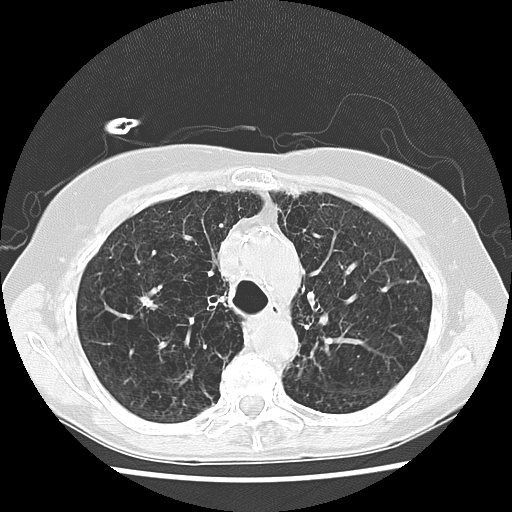
One axial slice (100 of 133, counting up from the lowest) of a chest CT acquired at 120 kVp with the LUNG kernel; the image is 320 mm wide and the slice is 2.50 mm thick.
Pulmonary nodule at left=137, top=296, right=157, bottom=310 (box = the union of the readers' outlines on this slice), outlined by all four readers; longest diameter on this slice 11.8 mm on average over the four outlines (10.5–12.6 mm). Ratings, by the readers' most common answer with dissent counted, for the whole nodule: texture 5/5 (solid) from all four readers; margin 4/5 by two of four readers; the rest gave 1/5 (indistinct) (one), 3/5 (one); sphericity 2/5 by three of four readers; the rest gave 3/5 (ovoid) (one); calcification absent, all four readers agreeing; internal structure soft tissue from all four readers; subtlety 5/5 by two of four readers; the rest gave 3/5 (one), 4/5 (one); malignancy likelihood 5/5 by two of four readers; the rest gave 3/5 (one), 4/5 (one). Scale key (1–5): texture non-solid→solid, margin indistinct→circumscribed, sphericity linear→round, subtlety extremely subtle→obvious, malignancy likelihood highly unlikely→highly suspicious of cancer. Box edges are in pixels from the top-left corner of the image.